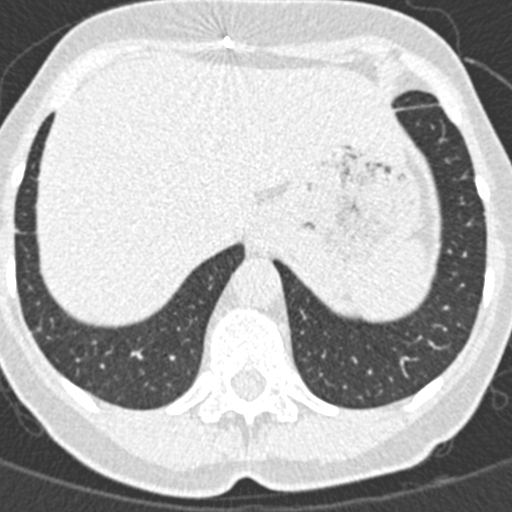
This is axial slice 60 of 376 (slice 1 is the lowest) of a chest CT; the image is 236 mm wide and the slice is 0.75 mm thick. Pulmonary nodule outlined by all four readers, two of them on this slice; box left=14, top=228, right=20, bottom=233 (the union of the readers' outlines on this slice); longest diameter on this slice 2.5 mm on average over the two outlines (2.1–3.0 mm). The readers' prevailing ratings and who disagreed, for the whole nodule: texture 5/5 (solid) by three of four readers; the rest gave 4/5 (one); margin split among the readers: 4/5 (two), 5/5 (circumscribed) (two); sphericity split among the readers: 3/5 (ovoid) (two), 4/5 (two); calcification absent from all four readers; internal structure soft tissue from all four readers; subtlety 5/5 by three of four readers; the rest gave 3/5 (one); malignancy likelihood 3/5 by two of four readers; the rest gave 2/5 (one), 4/5 (one). Scale key (1–5): texture non-solid→solid, margin indistinct→circumscribed, sphericity linear→round, subtlety extremely subtle→obvious, malignancy likelihood highly unlikely→highly suspicious of cancer. Box edges are in pixels from the top-left corner of the image.
Scan settings: 120 kVp, B30f reconstruction kernel.